Axial slice 118 of 605 of a chest CT (slice 1 is the lowest), reconstructed with the STANDARD kernel at 120 kVp; 1.25 mm slice thickness and 360 mm image width.
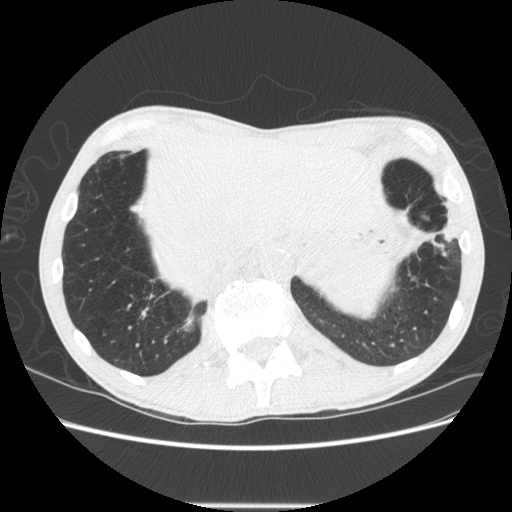
Pulmonary nodule at left=443, top=208, right=458, bottom=241 (box = that reader's outline on this slice), outlined by one of the four readers; longest diameter on this slice 23.5 mm. Ratings by that reader, for the whole nodule: texture 4/5; margin 4/5; sphericity 2/5; calcification absent; internal structure soft tissue; subtlety 5/5; malignancy likelihood 4/5. Scale key (1–5): texture non-solid→solid, margin indistinct→circumscribed, sphericity linear→round, subtlety extremely subtle→obvious, malignancy likelihood highly unlikely→highly suspicious of cancer. Box edges are in pixels from the top-left corner of the image.